One axial slice (47 of 112, counting up from the lowest) of a chest CT acquired at 135 kVp with the FC01 kernel; the image is 333 mm wide and the slice is 3.00 mm thick.
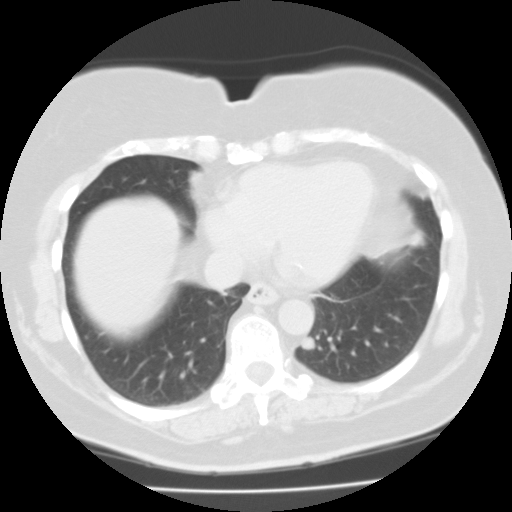
Pulmonary nodule outlined by all four readers; box left=299, top=336, right=315, bottom=350 (the union of the readers' outlines on this slice); median longest diameter on this slice 10.4 mm (readers' outlines 9.9–11.1 mm). Median ratings and the readers' spread, for the whole nodule: texture 5/5 (solid), all four readers agreeing; median margin 5/5 (circumscribed) (readers ranged 4/5 to 5/5 (circumscribed)); median sphericity 4.5/5 (readers ranged 4/5 to 5/5 (round)); calcification absent from all four readers; internal structure soft tissue, all four readers agreeing; subtlety 4/5 at the median of four readers, spread 3–5; malignancy likelihood 3.5/5 at the median of four readers, spread 2–4. Scale key (1–5): texture non-solid→solid, margin indistinct→circumscribed, sphericity linear→round, subtlety extremely subtle→obvious, malignancy likelihood highly unlikely→highly suspicious of cancer. Box edges are in pixels from the top-left corner of the image.